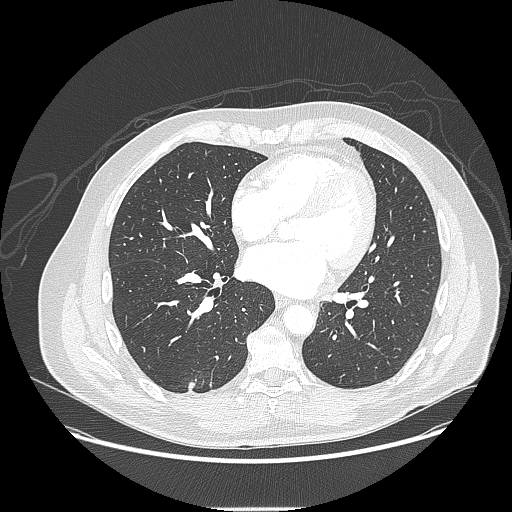
Axial chest CT slice 82 of 214 (counted from the lowest slice); tube voltage 120 kVp, convolution kernel LUNG; slices 1.25 mm thick, image width 420 mm.
Pulmonary nodule outlined by all four readers, two of them on this slice; box left=188, top=381, right=195, bottom=391 (the union of the readers' outlines on this slice); longest diameter on this slice 8.5 mm on average over the two outlines (8.2–8.7 mm). Ratings, by the readers' most common answer with dissent counted, for the whole nodule: most readers (three of four) put texture at 5/5 (solid), others 4/5 (one); most readers (three of four) put margin at 4/5, others 1/5 (indistinct) (one); sphericity split among the readers: 2/5 (two), 3/5 (ovoid) (two); calcification absent, all four readers agreeing; internal structure soft tissue from all four readers; subtlety split among the readers: 4/5 (two), 5/5 (two); malignancy likelihood 4/5 by three of four readers; the rest gave 3/5 (one). Scale key (1–5): texture non-solid→solid, margin indistinct→circumscribed, sphericity linear→round, subtlety extremely subtle→obvious, malignancy likelihood highly unlikely→highly suspicious of cancer. Box edges are in pixels from the top-left corner of the image.